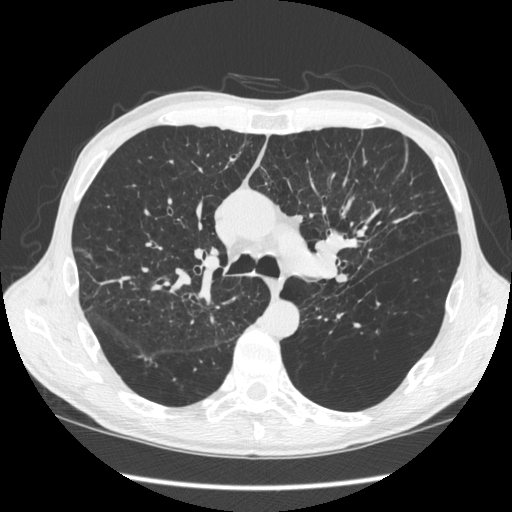
Axial chest CT slice 381 of 583 (counted from the lowest slice); tube voltage 120 kVp, convolution kernel STANDARD; slices 1.25 mm thick, image width 360 mm.
None of the four readers outlined a nodule of 3 mm or more on this slice.